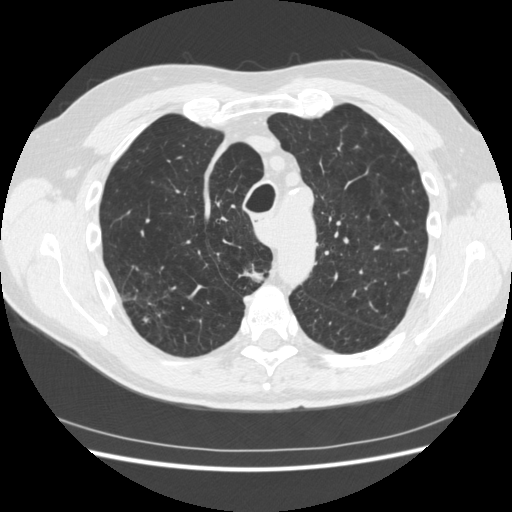
Axial chest CT slice 337 of 481 (counted from the lowest slice); tube voltage 120 kVp, convolution kernel STANDARD; slices 1.25 mm thick, image width 360 mm.
Pulmonary nodule outlined by three of the four readers; box left=241, top=267, right=264, bottom=284 (the union of the readers' outlines on this slice); median longest diameter on this slice 14.2 mm (readers' outlines 9.6–16.3 mm). Ratings, median across the readers with their spread, for the whole nodule: texture 5/5 (solid) from all three readers; margin 4/5 at the median of three readers, spread 1/5 (indistinct) to 4/5; median sphericity 3/5 (ovoid) (readers ranged 2/5 to 3/5 (ovoid)); calcification absent from all three readers; internal structure soft tissue from all three readers; median subtlety 5/5 (readers ranged 4–5); malignancy likelihood 5/5 at the median of three readers, spread 3–5. Scale key (1–5): texture non-solid→solid, margin indistinct→circumscribed, sphericity linear→round, subtlety extremely subtle→obvious, malignancy likelihood highly unlikely→highly suspicious of cancer. Box edges are in pixels from the top-left corner of the image.